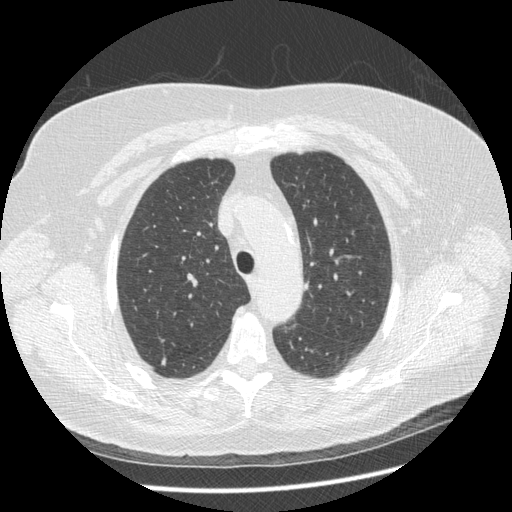
Slice 293/413 of a chest CT, counting up from the lowest; image width 360 mm, slice thickness 1.25 mm. Pulmonary nodule, outlined by two of the four readers. Box on this slice left=161, top=357, right=166, bottom=366, the union of the readers' outlines on this slice; median longest diameter on this slice 6.6 mm (readers' outlines 6.5–6.6 mm). Median ratings and the readers' spread, for the whole nodule: texture 5/5 (solid), both readers agreeing; median margin 3.5/5 (readers ranged 3/5 to 4/5); sphericity 2.5/5 at the median of two readers, spread 2/5 to 3/5 (ovoid); calcification absent, both readers agreeing; internal structure soft tissue, both readers agreeing; median subtlety 3.5/5 (readers ranged 3–4); median malignancy likelihood 4/5 (readers ranged 3–5). Scale key (1–5): texture non-solid→solid, margin indistinct→circumscribed, sphericity linear→round, subtlety extremely subtle→obvious, malignancy likelihood highly unlikely→highly suspicious of cancer. Box edges are in pixels from the top-left corner of the image.
Scan settings: 120 kVp, STANDARD reconstruction kernel.